One axial slice (167 of 197, counting up from the lowest) of a chest CT acquired at 120 kVp with the STANDARD kernel; the image is 440 mm wide and the slice is 1.25 mm thick.
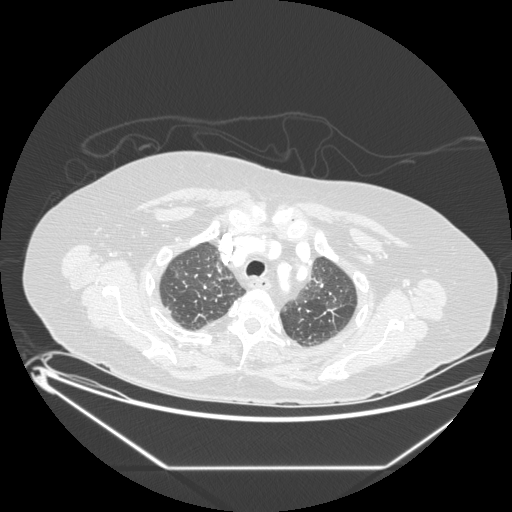
Pulmonary nodule outlined by all four readers, one of them on this slice; box left=175, top=272, right=178, bottom=279 (the one reader's outline on this slice); longest diameter on this slice 6.5 mm. Ratings, by the readers' most common answer with dissent counted, for the whole nodule: most readers (three of four) put texture at 5/5 (solid), others 3/5 (part-solid) (one); margin 5/5 (circumscribed) by two of four readers; the rest gave 2/5 (one), 4/5 (one); sphericity split among the readers: 4/5 (two), 5/5 (round) (two); calcification absent, all four readers agreeing; internal structure soft tissue by three of four readers, air (one); subtlety 4/5 by two of four readers; the rest gave 3/5 (one), 5/5 (one); malignancy likelihood split among the readers: 2/5 (two), 4/5 (two). Scale key (1–5): texture non-solid→solid, margin indistinct→circumscribed, sphericity linear→round, subtlety extremely subtle→obvious, malignancy likelihood highly unlikely→highly suspicious of cancer. Box edges are in pixels from the top-left corner of the image.